One axial slice (70 of 113, counting up from the lowest) of a chest CT acquired at 120 kVp with the STANDARD kernel; the image is 360 mm wide and the slice is 2.50 mm thick.
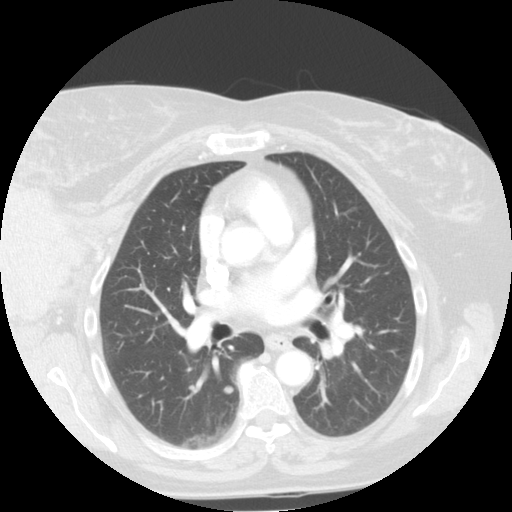
Pulmonary nodule at left=223, top=385, right=234, bottom=394 (box = the union of the readers' outlines on this slice), outlined by all four readers; the four outlines give a longest diameter on this slice between 7.3 and 8.0 mm. Ratings across the readers, for the whole nodule: texture 5/5 (solid) from all four readers; margin from 4/5 to 5/5 (circumscribed) across the four readers; sphericity from 3/5 (ovoid) to 5/5 (round) across the four readers; calcification absent from all four readers; internal structure soft tissue from all four readers; subtlety 3–5/5 (the readers disagree); malignancy likelihood rated between 2 and 3 out of 5 by the four readers. Scale key (1–5): texture non-solid→solid, margin indistinct→circumscribed, sphericity linear→round, subtlety extremely subtle→obvious, malignancy likelihood highly unlikely→highly suspicious of cancer. Box edges are in pixels from the top-left corner of the image.